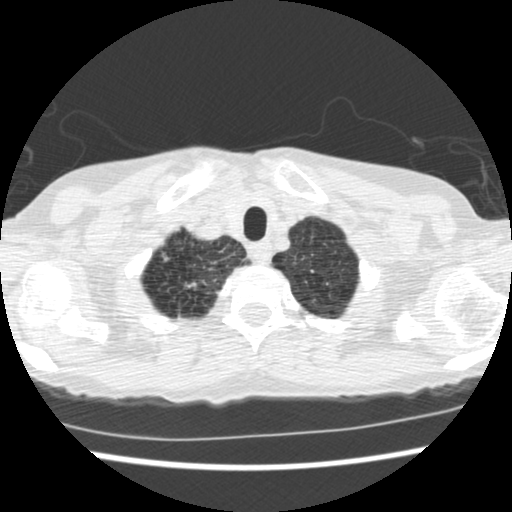
One axial slice (482 of 541, counting up from the lowest) of a chest CT acquired at 120 kVp with the STANDARD kernel; the image is 300 mm wide and the slice is 1.25 mm thick.
Pulmonary nodule, outlined by one of the four readers. Box on this slice left=185, top=283, right=196, bottom=287, that reader's outline on this slice; longest diameter on this slice 6.7 mm. Ratings by that reader, for the whole nodule: texture 5/5 (solid); margin 1/5 (indistinct); sphericity 2/5; calcification absent; internal structure soft tissue; subtlety 4/5; malignancy likelihood 4/5. Scale key (1–5): texture non-solid→solid, margin indistinct→circumscribed, sphericity linear→round, subtlety extremely subtle→obvious, malignancy likelihood highly unlikely→highly suspicious of cancer. Box edges are in pixels from the top-left corner of the image.